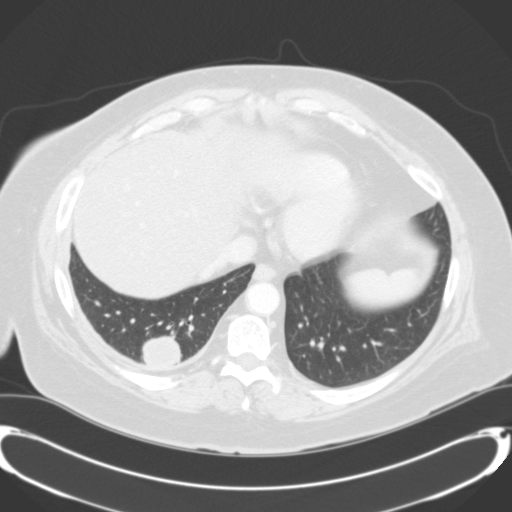
This is axial slice 58 of 124 (slice 1 is the lowest) of a chest CT; the image is 391 mm wide and the slice is 3.00 mm thick. Pulmonary nodule at left=142, top=336, right=182, bottom=367 (box = the union of the readers' outlines on this slice), outlined by three of the four readers; longest diameter on this slice 31.5–32.5 mm across the three outlines. Ratings across the readers, for the whole nodule: texture from 4/5 to 5/5 (solid) across the three readers; margin from 4/5 to 5/5 (circumscribed) across the three readers; sphericity 4/5, all three readers agreeing; calcification absent, all three readers agreeing; internal structure soft tissue, all three readers agreeing; subtlety 5/5, all three readers agreeing; malignancy likelihood 3–5/5 (the readers disagree). Scale key (1–5): texture non-solid→solid, margin indistinct→circumscribed, sphericity linear→round, subtlety extremely subtle→obvious, malignancy likelihood highly unlikely→highly suspicious of cancer. Box edges are in pixels from the top-left corner of the image.
Acquired at 120 kVp and reconstructed with the B31f kernel.